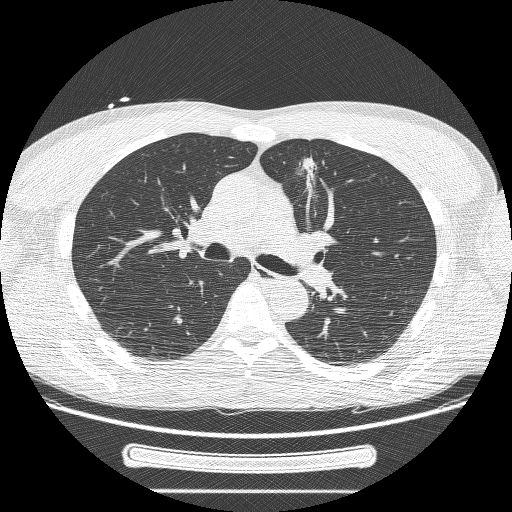
Axial slice 150 of 244 of a chest CT (slice 1 is the lowest), reconstructed with the BONE kernel at 120 kVp; 1.25 mm slice thickness and 373 mm image width.
Pulmonary nodule at left=296, top=156, right=317, bottom=179 (box = the union of the readers' outlines on this slice), outlined by three of the four readers; median longest diameter on this slice 15.6 mm (readers' outlines 12.5–17.1 mm). Ratings, median across the readers with their spread, for the whole nodule: median texture 5/5 (solid) (readers ranged 3/5 (part-solid) to 5/5 (solid)); margin 2/5 at the median of three readers, spread 1/5 (indistinct) to 3/5; median sphericity 3/5 (ovoid) (readers ranged 2/5 to 4/5); calcification absent from all three readers; internal structure soft tissue, all three readers agreeing; subtlety 5/5 from all three readers; malignancy likelihood 5/5 at the median of three readers, spread 3–5. Scale key (1–5): texture non-solid→solid, margin indistinct→circumscribed, sphericity linear→round, subtlety extremely subtle→obvious, malignancy likelihood highly unlikely→highly suspicious of cancer. Box edges are in pixels from the top-left corner of the image.